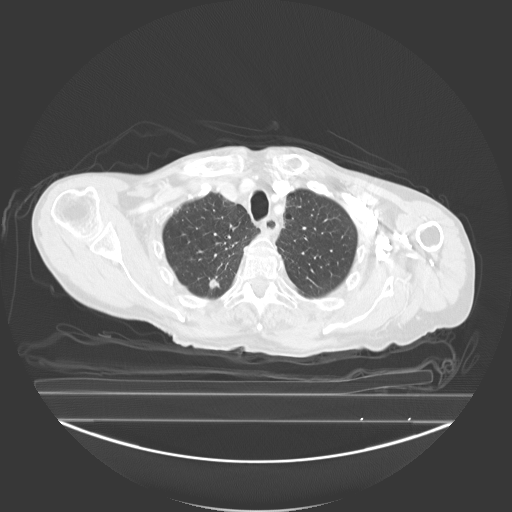
Axial chest CT slice 221 of 278 (counted from the lowest slice); 3.00 mm thick, image width 500 mm. Pulmonary nodule, outlined by all four readers. Box on this slice left=209, top=277, right=219, bottom=289, the union of the readers' outlines on this slice; longest diameter on this slice 11.0 mm on average over the four outlines (9.6–12.2 mm). Ratings, by the readers' most common answer with dissent counted, for the whole nodule: texture split among the readers: 4/5 (two), 5/5 (solid) (two); margin 4/5 by three of four readers; the rest gave 2/5 (one); sphericity 3/5 (ovoid) by two of four readers; the rest gave 4/5 (one), 5/5 (round) (one); calcification absent, all four readers agreeing; internal structure soft tissue, all four readers agreeing; subtlety split among the readers: 4/5 (two), 5/5 (two); malignancy likelihood 4/5 by two of four readers; the rest gave 2/5 (one), 3/5 (one). Scale key (1–5): texture non-solid→solid, margin indistinct→circumscribed, sphericity linear→round, subtlety extremely subtle→obvious, malignancy likelihood highly unlikely→highly suspicious of cancer. Box edges are in pixels from the top-left corner of the image.
Tube voltage 130 kVp; convolution kernel B40s.